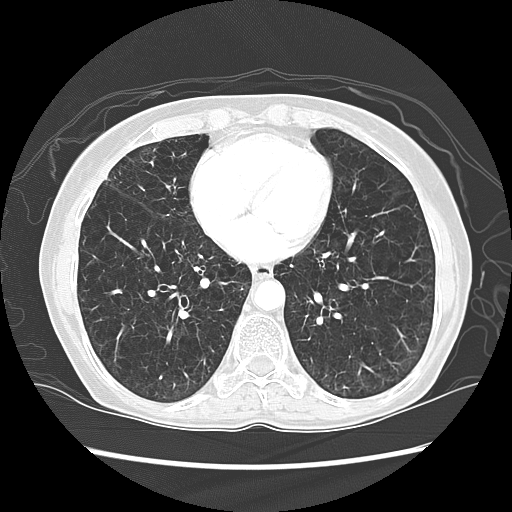
Axial slice 47 of 127 of a chest CT (slice 1 is the lowest), reconstructed with the LUNG kernel at 120 kVp; 2.50 mm slice thickness and 330 mm image width.
No nodule 3 mm or larger was outlined here by any reader.